Axial chest CT slice 37 of 280 (counted from the lowest slice); tube voltage 120 kVp, convolution kernel D; slices 1.00 mm thick, image width 289 mm.
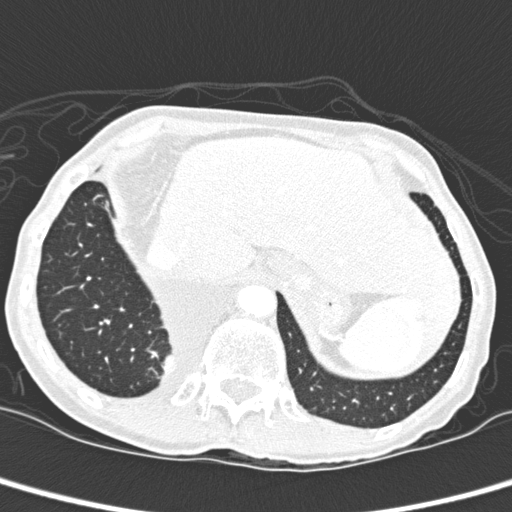
Pulmonary nodule at left=163, top=355, right=173, bottom=374 (box = the union of the readers' outlines on this slice), outlined by two of the four readers; median longest diameter on this slice 10.5 mm (readers' outlines 10.4–10.5 mm). Median ratings and the readers' spread, for the whole nodule: texture 5/5 (solid) from both readers; margin 4/5 from both readers; sphericity 3/5 (ovoid), both readers agreeing; calcification absent, both readers agreeing; internal structure soft tissue from both readers; subtlety 5/5 from both readers; median malignancy likelihood 2.5/5 (readers ranged 2–3). Scale key (1–5): texture non-solid→solid, margin indistinct→circumscribed, sphericity linear→round, subtlety extremely subtle→obvious, malignancy likelihood highly unlikely→highly suspicious of cancer. Box edges are in pixels from the top-left corner of the image.